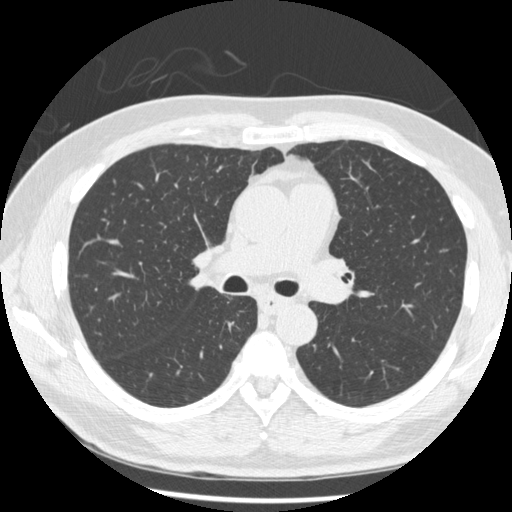
This is axial slice 276 of 522 (slice 1 is the lowest) of a chest CT; the image is 360 mm wide and the slice is 1.25 mm thick. None of the four readers outlined a nodule of 3 mm or more on this slice.
Tube voltage 120 kVp; convolution kernel STANDARD.